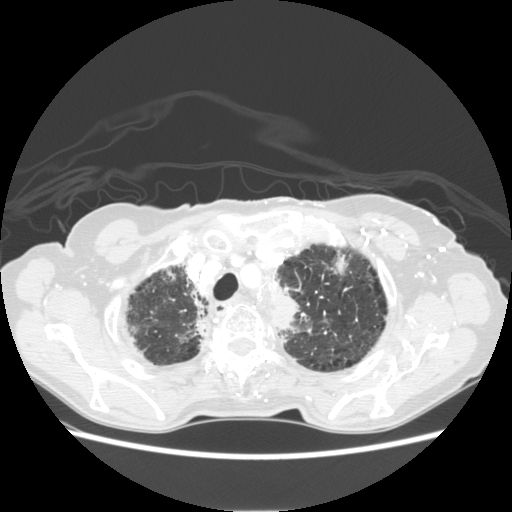
This is axial slice 109 of 131 (slice 1 is the lowest) of a chest CT; the image is 360 mm wide and the slice is 2.50 mm thick. Pulmonary nodule at left=329, top=249, right=350, bottom=280 (box = the union of the readers' outlines on this slice), outlined by all four readers; longest diameter on this slice 12.1–22.1 mm across the four outlines. The readers' ratings, as ranges where they differ, for the whole nodule: texture 5/5 (solid) from all four readers; margin from 3/5 to 5/5 (circumscribed) across the four readers; sphericity from 3/5 (ovoid) to 5/5 (round) across the four readers; calcification absent from all four readers; internal structure soft tissue, all four readers agreeing; subtlety rated between 3 and 5 out of 5 by the four readers; malignancy likelihood 2–5/5 (the readers disagree). Scale key (1–5): texture non-solid→solid, margin indistinct→circumscribed, sphericity linear→round, subtlety extremely subtle→obvious, malignancy likelihood highly unlikely→highly suspicious of cancer. Box edges are in pixels from the top-left corner of the image.
Tube voltage 120 kVp; convolution kernel STANDARD.